One axial slice (138 of 244, counting up from the lowest) of a chest CT acquired at 120 kVp with the BONE kernel; the image is 345 mm wide and the slice is 1.25 mm thick.
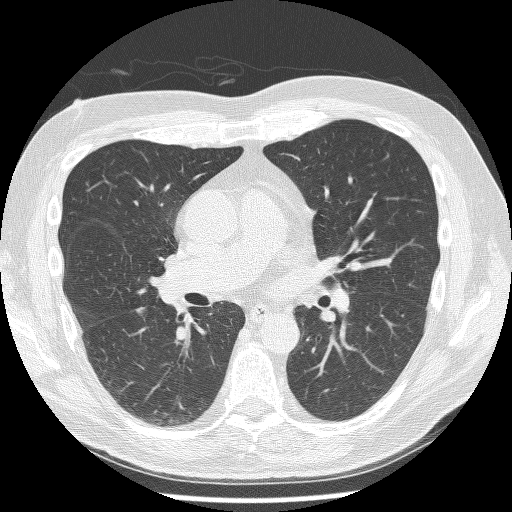
Pulmonary nodule, outlined by all four readers, three of them on this slice. Box on this slice left=136, top=308, right=146, bottom=316, the union of the readers' outlines on this slice; longest diameter on this slice 5.4–6.6 mm across the three outlines. The readers' ratings, as ranges where they differ, for the whole nodule: texture from 4/5 to 5/5 (solid) across the four readers; margin from 4/5 to 5/5 (circumscribed) across the four readers; sphericity from 2/5 to 3/5 (ovoid) across the four readers; calcification absent, all four readers agreeing; internal structure soft tissue, all four readers agreeing; subtlety 4–5/5 (the readers disagree); malignancy likelihood 2–4/5 (the readers disagree). Scale key (1–5): texture non-solid→solid, margin indistinct→circumscribed, sphericity linear→round, subtlety extremely subtle→obvious, malignancy likelihood highly unlikely→highly suspicious of cancer. Box edges are in pixels from the top-left corner of the image.